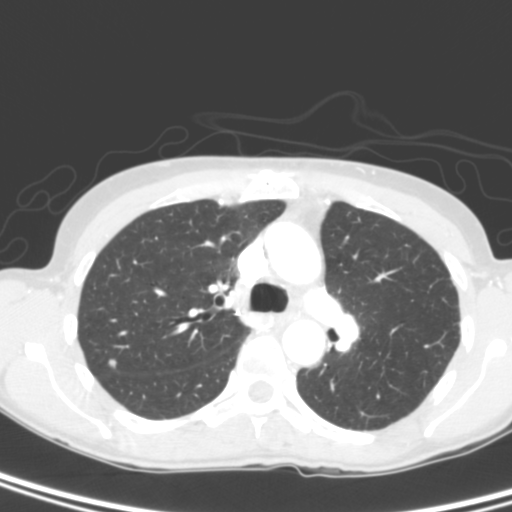
Axial chest CT slice 187 of 280 (counted from the lowest slice); tube voltage 120 kVp, convolution kernel B; slices 2.00 mm thick, image width 293 mm.
Pulmonary nodule outlined by all four readers; box left=106, top=359, right=117, bottom=369 (the union of the readers' outlines on this slice); the four outlines give a longest diameter on this slice between 5.9 and 7.3 mm. The readers' ratings, as ranges where they differ, for the whole nodule: texture from 4/5 to 5/5 (solid) across the four readers; margin from 4/5 to 5/5 (circumscribed) across the four readers; sphericity from 3/5 (ovoid) to 5/5 (round) across the four readers; calcification absent, all four readers agreeing; internal structure soft tissue from all four readers; subtlety rated between 2 and 5 out of 5 by the four readers; malignancy likelihood rated between 2 and 4 out of 5 by the four readers. Scale key (1–5): texture non-solid→solid, margin indistinct→circumscribed, sphericity linear→round, subtlety extremely subtle→obvious, malignancy likelihood highly unlikely→highly suspicious of cancer. Box edges are in pixels from the top-left corner of the image.